One axial slice (150 of 183, counting up from the lowest) of a chest CT acquired at 135 kVp with the FC03 kernel; the image is 484 mm wide and the slice is 2.00 mm thick.
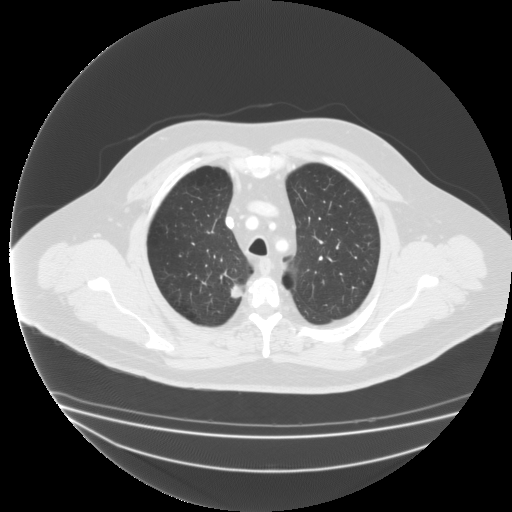
Pulmonary nodule outlined by three of the four readers; box left=230, top=282, right=244, bottom=299 (the union of the readers' outlines on this slice); longest diameter on this slice 14.0–17.4 mm across the three outlines. Ratings across the readers, for the whole nodule: texture 5/5 (solid), all three readers agreeing; margin from 3/5 to 4/5 across the three readers; sphericity 4/5, all three readers agreeing; calcification absent, all three readers agreeing; internal structure soft tissue from all three readers; subtlety rated between 4 and 5 out of 5 by the three readers; malignancy likelihood 4/5, all three readers agreeing. Scale key (1–5): texture non-solid→solid, margin indistinct→circumscribed, sphericity linear→round, subtlety extremely subtle→obvious, malignancy likelihood highly unlikely→highly suspicious of cancer. Box edges are in pixels from the top-left corner of the image.